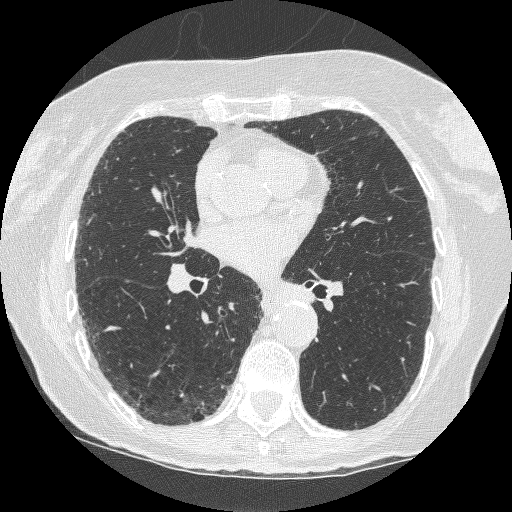
This is axial slice 136 of 261 (slice 1 is the lowest) of a chest CT; the image is 300 mm wide and the slice is 1.25 mm thick. No nodule 3 mm or larger was outlined here by any reader.
Tube voltage 120 kVp; convolution kernel BONE.